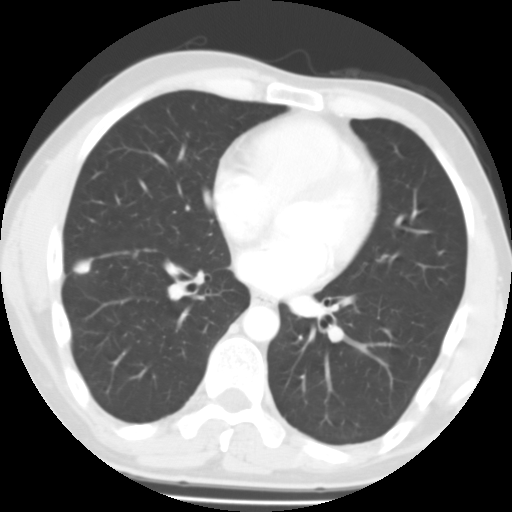
Axial chest CT slice 60 of 126 (counted from the lowest slice); 3.00 mm thick, image width 298 mm. Pulmonary nodule, outlined by three of the four readers. Box on this slice left=73, top=259, right=91, bottom=275, the union of the readers' outlines on this slice; median longest diameter on this slice 11.7 mm (readers' outlines 8.6–12.3 mm). Median ratings and the readers' spread, for the whole nodule: texture 5/5 (solid), all three readers agreeing; margin 4/5, all three readers agreeing; median sphericity 4/5 (readers ranged 3/5 (ovoid) to 4/5); calcification: central calcification (two), solid calcification (one); internal structure soft tissue from all three readers; median subtlety 4/5 (readers ranged 4–5); malignancy likelihood 1/5 from all three readers. Scale key (1–5): texture non-solid→solid, margin indistinct→circumscribed, sphericity linear→round, subtlety extremely subtle→obvious, malignancy likelihood highly unlikely→highly suspicious of cancer. Box edges are in pixels from the top-left corner of the image.
Acquired at 135 kVp and reconstructed with the FC01 kernel.